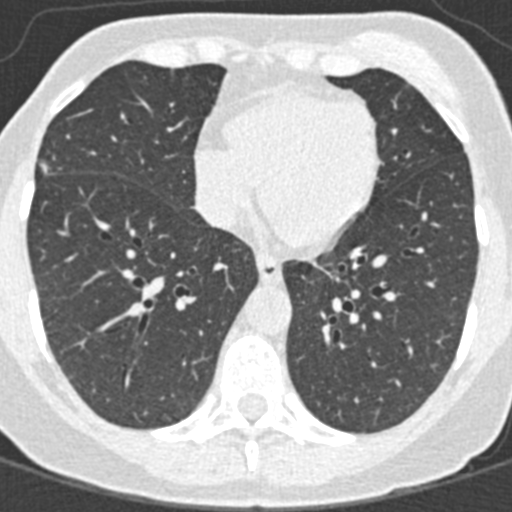
Chest CT, axial plane, 120 kVp, kernel B30f. Slice 134/376 from the bottom of the scan; thickness 0.75 mm; image width 236 mm.
Two pulmonary nodules on this slice, listed from the image's left to its right. (1) Pulmonary nodule at left=39, top=160, right=50, bottom=176 (box = that reader's outline on this slice), outlined by one of the four readers; longest diameter on this slice 8.2 mm. That reader's ratings, for the whole nodule: texture 5/5 (solid); margin 3/5; sphericity 3/5 (ovoid); calcification absent; internal structure soft tissue; subtlety 3/5; malignancy likelihood 3/5. (2) Pulmonary nodule at left=404, top=85, right=409, bottom=89 (box = that reader's outline on this slice), outlined by one of the four readers; longest diameter on this slice 2.7 mm. That reader's ratings, for the whole nodule: texture 5/5 (solid); margin 5/5 (circumscribed); sphericity 5/5 (round); calcification absent; internal structure soft tissue; subtlety 5/5; malignancy likelihood 3/5. Scale key (1–5): texture non-solid→solid, margin indistinct→circumscribed, sphericity linear→round, subtlety extremely subtle→obvious, malignancy likelihood highly unlikely→highly suspicious of cancer. Box edges are in pixels from the top-left corner of the image.